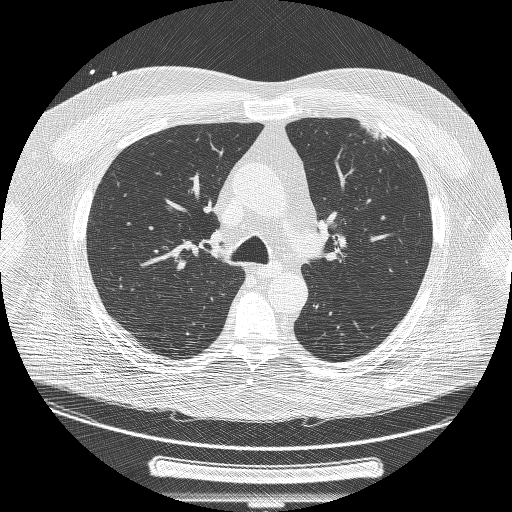
Axial slice 153 of 239 of a chest CT (slice 1 is the lowest), reconstructed with the BONE kernel at 120 kVp; 1.25 mm slice thickness and 407 mm image width.
Pulmonary nodule, outlined by two of the four readers. Box on this slice left=359, top=122, right=386, bottom=140, the union of the readers' outlines on this slice; longest diameter on this slice 21.6 mm on average over the two outlines (18.3–24.9 mm). The readers' prevailing ratings and who disagreed, for the whole nodule: texture split among the readers: 3/5 (part-solid) (one), 5/5 (solid) (one); margin split among the readers: 1/5 (indistinct) (one), 3/5 (one); sphericity split among the readers: 1/5 (linear) (one), 3/5 (ovoid) (one); calcification absent from both readers; internal structure soft tissue from both readers; subtlety 5/5, both readers agreeing; malignancy likelihood 5/5 from both readers. Scale key (1–5): texture non-solid→solid, margin indistinct→circumscribed, sphericity linear→round, subtlety extremely subtle→obvious, malignancy likelihood highly unlikely→highly suspicious of cancer. Box edges are in pixels from the top-left corner of the image.